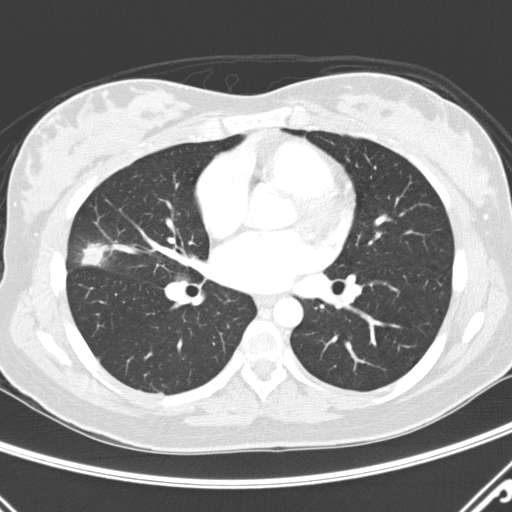
Chest CT, axial plane, 120 kVp, kernel D. Slice 145/290 from the bottom of the scan; thickness 2.00 mm; image width 332 mm.
Pulmonary nodule, outlined by all four readers. Box on this slice left=81, top=243, right=136, bottom=266, the union of the readers' outlines on this slice; longest diameter on this slice 16.4–36.6 mm across the four outlines. Ratings across the readers, for the whole nodule: texture from 3/5 (part-solid) to 5/5 (solid) across the four readers; margin from 1/5 (indistinct) to 3/5 across the four readers; sphericity from 2/5 to 4/5 across the four readers; calcification absent, all four readers agreeing; internal structure soft tissue, all four readers agreeing; subtlety 5/5, all four readers agreeing; malignancy likelihood 3–5/5 (the readers disagree). Scale key (1–5): texture non-solid→solid, margin indistinct→circumscribed, sphericity linear→round, subtlety extremely subtle→obvious, malignancy likelihood highly unlikely→highly suspicious of cancer. Box edges are in pixels from the top-left corner of the image.